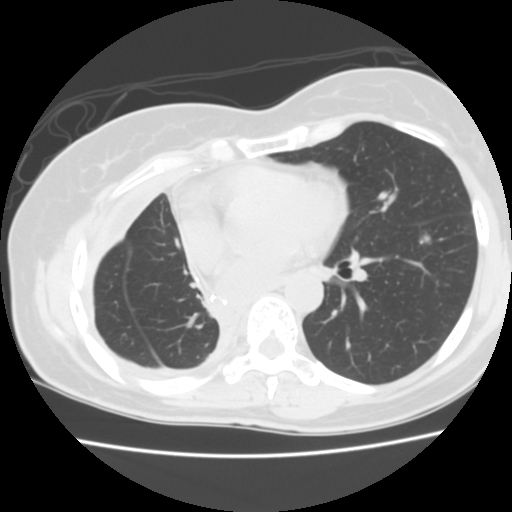
One axial slice (80 of 141, counting up from the lowest) of a chest CT acquired at 120 kVp with the STANDARD kernel; the image is 300 mm wide and the slice is 2.50 mm thick.
Pulmonary nodule, outlined by all four readers. Box on this slice left=418, top=233, right=432, bottom=244, the union of the readers' outlines on this slice; median longest diameter on this slice 7.4 mm (readers' outlines 6.8–8.9 mm). Ratings, median across the readers with their spread, for the whole nodule: texture 5/5 (solid), all four readers agreeing; margin 4/5 at the median of four readers, spread 3/5 to 5/5 (circumscribed); median sphericity 4.5/5 (readers ranged 4/5 to 5/5 (round)); calcification absent from all four readers; internal structure soft tissue, all four readers agreeing; subtlety 5/5 at the median of four readers, spread 4–5; median malignancy likelihood 3.5/5 (readers ranged 3–5). Scale key (1–5): texture non-solid→solid, margin indistinct→circumscribed, sphericity linear→round, subtlety extremely subtle→obvious, malignancy likelihood highly unlikely→highly suspicious of cancer. Box edges are in pixels from the top-left corner of the image.